One axial slice (85 of 272, counting up from the lowest) of a chest CT acquired at 140 kVp with the D kernel; the image is 346 mm wide and the slice is 1.00 mm thick.
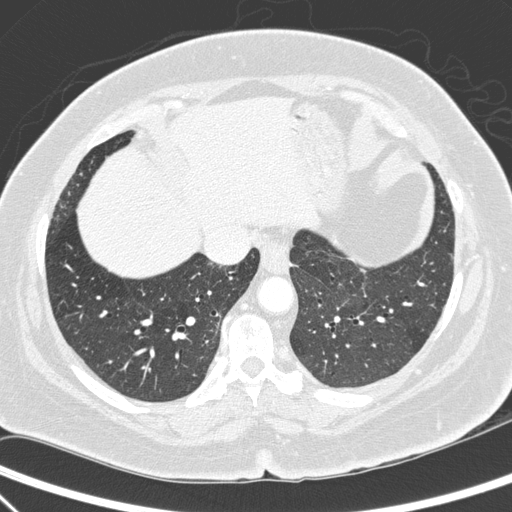
Pulmonary nodule outlined by two of the four readers; box left=359, top=268, right=366, bottom=273 (the union of the readers' outlines on this slice); longest diameter on this slice 3.8–5.8 mm across the two outlines. Ratings across the readers, for the whole nodule: texture 5/5 (solid) from both readers; margin from 4/5 to 5/5 (circumscribed) across the two readers; sphericity from 2/5 to 4/5 across the two readers; calcification absent from both readers; internal structure soft tissue, both readers agreeing; subtlety rated between 1 and 4 out of 5 by the two readers; malignancy likelihood from 1/5 to 3/5 across the two readers. Scale key (1–5): texture non-solid→solid, margin indistinct→circumscribed, sphericity linear→round, subtlety extremely subtle→obvious, malignancy likelihood highly unlikely→highly suspicious of cancer. Box edges are in pixels from the top-left corner of the image.